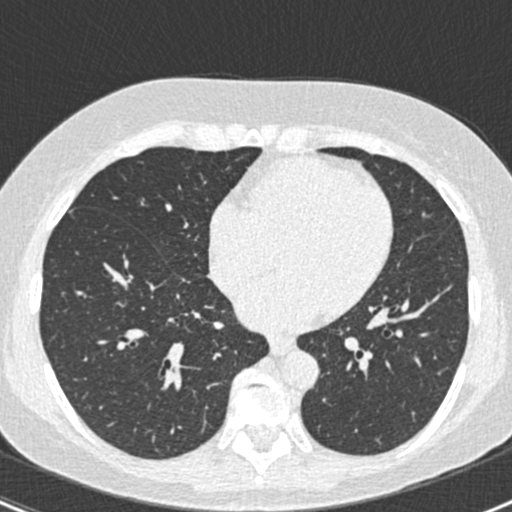
One axial slice (199 of 429, counting up from the lowest) of a chest CT acquired at 120 kVp with the B30f kernel; the image is 300 mm wide and the slice is 0.75 mm thick.
Pulmonary nodule at left=68, top=207, right=76, bottom=214 (box = the union of the readers' outlines on this slice), outlined by three of the four readers; longest diameter on this slice 2.1–6.2 mm across the three outlines. Ratings across the readers, for the whole nodule: texture 5/5 (solid), all three readers agreeing; margin from 4/5 to 5/5 (circumscribed) across the three readers; sphericity from 2/5 to 3/5 (ovoid) across the three readers; calcification absent, all three readers agreeing; internal structure soft tissue from all three readers; subtlety 5/5, all three readers agreeing; malignancy likelihood from 2/5 to 4/5 across the three readers. Scale key (1–5): texture non-solid→solid, margin indistinct→circumscribed, sphericity linear→round, subtlety extremely subtle→obvious, malignancy likelihood highly unlikely→highly suspicious of cancer. Box edges are in pixels from the top-left corner of the image.